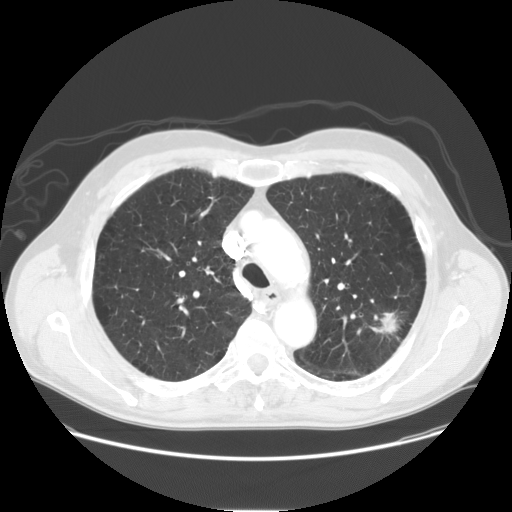
Axial chest CT slice 115 of 152 (counted from the lowest slice); 2.50 mm thick, image width 400 mm. Pulmonary nodule outlined by all four readers; box left=376, top=312, right=403, bottom=335 (the union of the readers' outlines on this slice); median longest diameter on this slice 20.0 mm (readers' outlines 15.6–23.4 mm). Median ratings and the readers' spread, for the whole nodule: median texture 5/5 (solid) (readers ranged 4/5 to 5/5 (solid)); median margin 3.5/5 (readers ranged 3/5 to 4/5); median sphericity 4.5/5 (readers ranged 3/5 (ovoid) to 5/5 (round)); calcification absent from all four readers; internal structure soft tissue, all four readers agreeing; subtlety 5/5 from all four readers; median malignancy likelihood 5/5 (readers ranged 4–5). Scale key (1–5): texture non-solid→solid, margin indistinct→circumscribed, sphericity linear→round, subtlety extremely subtle→obvious, malignancy likelihood highly unlikely→highly suspicious of cancer. Box edges are in pixels from the top-left corner of the image.
Tube voltage 120 kVp; convolution kernel STANDARD.